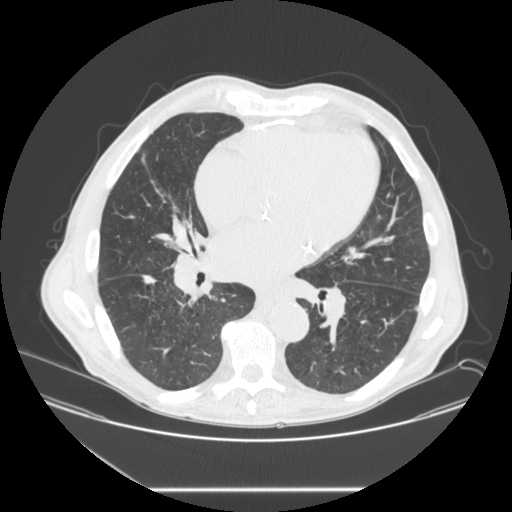
Axial chest CT slice 114 of 245 (counted from the lowest slice); tube voltage 120 kVp, convolution kernel STANDARD; slices 1.25 mm thick, image width 427 mm.
Pulmonary nodule outlined by three of the four readers; box left=143, top=275, right=157, bottom=284 (the union of the readers' outlines on this slice); the three outlines give a longest diameter on this slice between 11.2 and 11.9 mm. The readers' ratings, as ranges where they differ, for the whole nodule: texture 5/5 (solid) from all three readers; margin from 4/5 to 5/5 (circumscribed) across the three readers; sphericity 3/5 (ovoid) from all three readers; calcification absent from all three readers; internal structure soft tissue from all three readers; subtlety 4–5/5 (the readers disagree); malignancy likelihood from 2/5 to 3/5 across the three readers. Scale key (1–5): texture non-solid→solid, margin indistinct→circumscribed, sphericity linear→round, subtlety extremely subtle→obvious, malignancy likelihood highly unlikely→highly suspicious of cancer. Box edges are in pixels from the top-left corner of the image.